Chest CT, axial plane, 120 kVp, kernel BONE. Slice 168/259 from the bottom of the scan; thickness 1.25 mm; image width 360 mm.
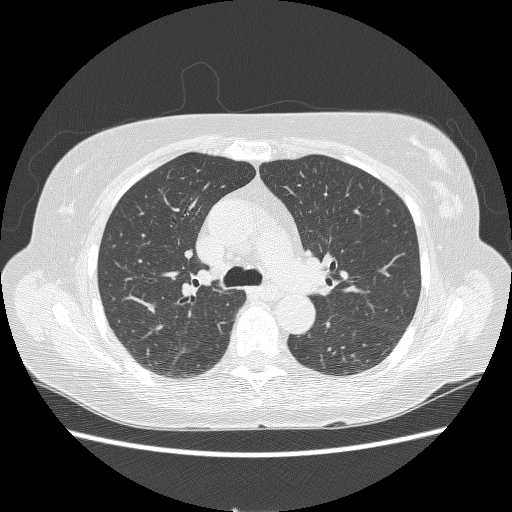
No nodule of 3 mm or larger was outlined by any of the four readers on this slice.